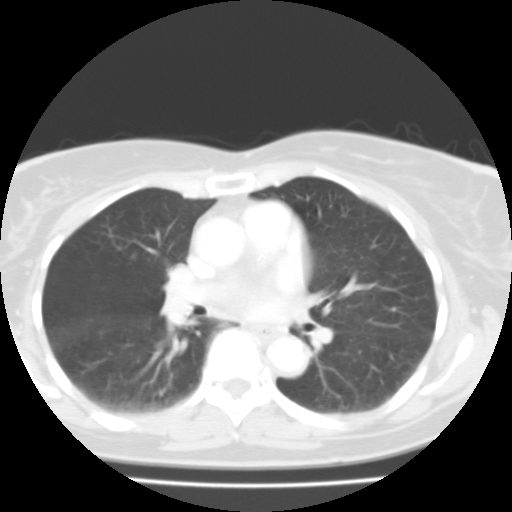
Chest CT, axial plane, 135 kVp, kernel FC01. Slice 54/99 from the bottom of the scan; thickness 3.00 mm; image width 300 mm.
No nodule 3 mm or larger was outlined here by any reader.